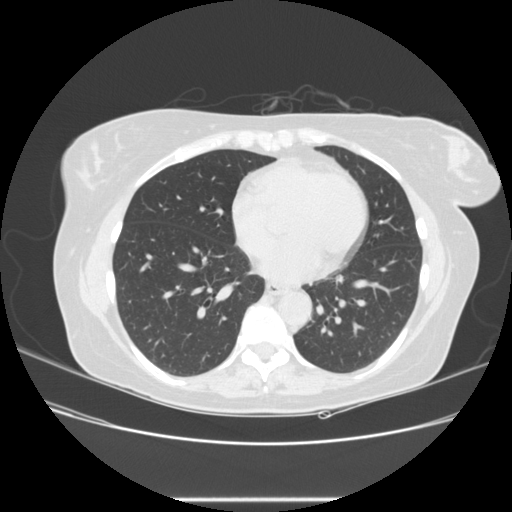
One axial slice (111 of 245, counting up from the lowest) of a chest CT acquired at 120 kVp with the STANDARD kernel; the image is 374 mm wide and the slice is 1.25 mm thick.
The readers outlined no nodule of 3 mm or more on this slice.